Chest CT, axial plane, 120 kVp, kernel STANDARD. Slice 317/583 from the bottom of the scan; thickness 1.25 mm; image width 360 mm.
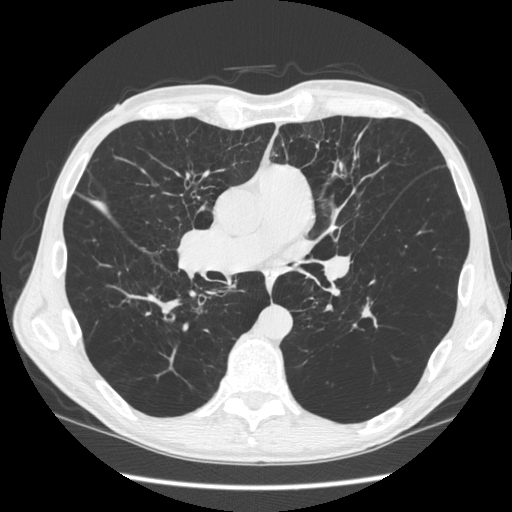
Pulmonary nodule, outlined by two of the four readers. Box on this slice left=362, top=302, right=377, bottom=327, the union of the readers' outlines on this slice; longest diameter on this slice 9.4–18.7 mm across the two outlines. Ratings across the readers, for the whole nodule: texture 5/5 (solid) from both readers; margin from 1/5 (indistinct) to 4/5 across the two readers; sphericity from 1/5 (linear) to 2/5 across the two readers; calcification absent, both readers agreeing; internal structure soft tissue from both readers; subtlety 5/5 from both readers; malignancy likelihood 2–3/5 (the readers disagree). Scale key (1–5): texture non-solid→solid, margin indistinct→circumscribed, sphericity linear→round, subtlety extremely subtle→obvious, malignancy likelihood highly unlikely→highly suspicious of cancer. Box edges are in pixels from the top-left corner of the image.